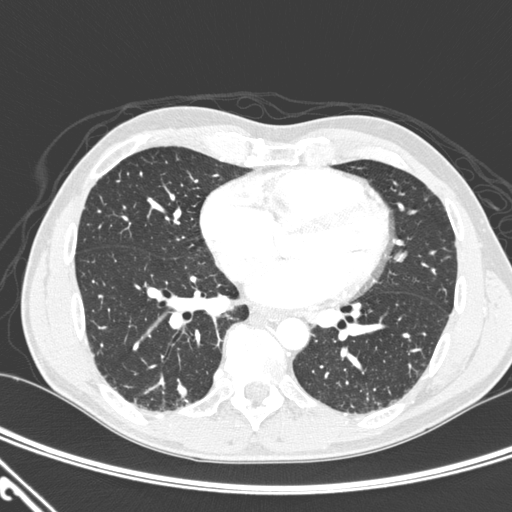
Slice 117/276 of a chest CT, counting up from the lowest; image width 327 mm, slice thickness 1.00 mm. Pulmonary nodule outlined by two of the four readers; box left=178, top=385, right=187, bottom=396 (the union of the readers' outlines on this slice); the two outlines give a longest diameter on this slice between 5.3 and 7.7 mm. The readers' ratings, as ranges where they differ, for the whole nodule: texture 5/5 (solid) from both readers; margin from 2/5 to 5/5 (circumscribed) across the two readers; sphericity from 2/5 to 4/5 across the two readers; calcification absent from both readers; internal structure soft tissue from both readers; subtlety rated between 2 and 5 out of 5 by the two readers; malignancy likelihood 2/5, both readers agreeing. Scale key (1–5): texture non-solid→solid, margin indistinct→circumscribed, sphericity linear→round, subtlety extremely subtle→obvious, malignancy likelihood highly unlikely→highly suspicious of cancer. Box edges are in pixels from the top-left corner of the image.
Acquired at 120 kVp and reconstructed with the D kernel.